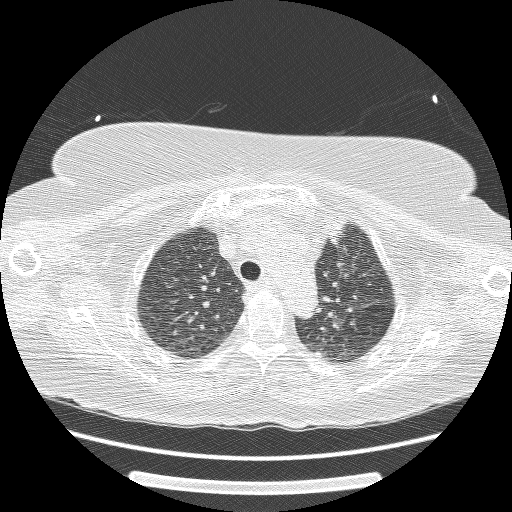
This is axial slice 120 of 162 (slice 1 is the lowest) of a chest CT; the image is 360 mm wide and the slice is 1.25 mm thick. Pulmonary nodule at left=316, top=352, right=323, bottom=356 (box = the one reader's outline on this slice), outlined by two of the four readers, one of them on this slice; longest diameter on this slice 5.7 mm. Ratings, median across the readers with their spread, for the whole nodule: texture 5/5 (solid), both readers agreeing; median margin 3.5/5 (readers ranged 3/5 to 4/5); sphericity 4/5 from both readers; calcification absent, both readers agreeing; internal structure soft tissue from both readers; median subtlety 3.5/5 (readers ranged 3–4); malignancy likelihood 2/5, both readers agreeing. Scale key (1–5): texture non-solid→solid, margin indistinct→circumscribed, sphericity linear→round, subtlety extremely subtle→obvious, malignancy likelihood highly unlikely→highly suspicious of cancer. Box edges are in pixels from the top-left corner of the image.
Acquired at 120 kVp and reconstructed with the BONE kernel.